Axial slice 165 of 426 of a chest CT (slice 1 is the lowest), reconstructed with the STANDARD kernel at 120 kVp; 1.25 mm slice thickness and 280 mm image width.
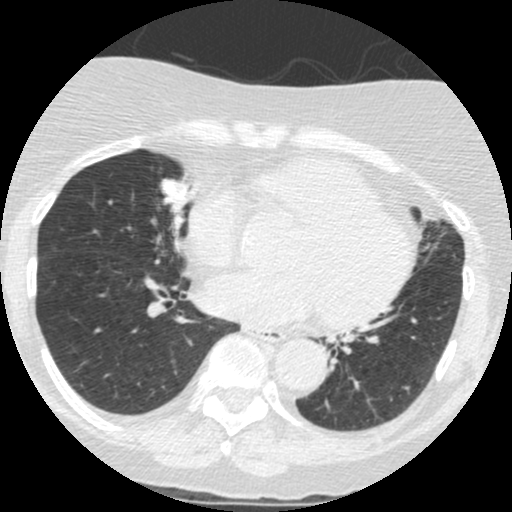
Pulmonary nodule at left=158, top=177, right=188, bottom=211 (box = the union of the readers' outlines on this slice), outlined by all four readers; median longest diameter on this slice 17.0 mm (readers' outlines 14.7–20.3 mm). Ratings, median across the readers with their spread, for the whole nodule: median texture 5/5 (solid) (readers ranged 4/5 to 5/5 (solid)); median margin 3.5/5 (readers ranged 2/5 to 5/5 (circumscribed)); median sphericity 4/5 (readers ranged 3/5 (ovoid) to 5/5 (round)); calcification: absent (three), non-central calcification (one); internal structure soft tissue from all four readers; subtlety 4.5/5 at the median of four readers, spread 3–5; malignancy likelihood 3.5/5 at the median of four readers, spread 2–4. Scale key (1–5): texture non-solid→solid, margin indistinct→circumscribed, sphericity linear→round, subtlety extremely subtle→obvious, malignancy likelihood highly unlikely→highly suspicious of cancer. Box edges are in pixels from the top-left corner of the image.